Axial chest CT slice 69 of 113 (counted from the lowest slice); tube voltage 135 kVp, convolution kernel FC01; slices 3.00 mm thick, image width 357 mm.
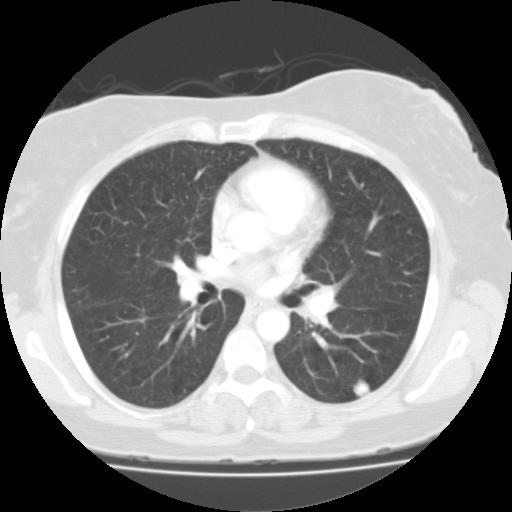
Pulmonary nodule, outlined by all four readers. Box on this slice left=353, top=379, right=371, bottom=398, the union of the readers' outlines on this slice; longest diameter on this slice 11.3–14.1 mm across the four outlines. Ratings across the readers, for the whole nodule: texture from 4/5 to 5/5 (solid) across the four readers; margin from 3/5 to 4/5 across the four readers; sphericity from 3/5 (ovoid) to 4/5 across the four readers; calcification: absent (three), central calcification (one); internal structure soft tissue from all four readers; subtlety 3–5/5 (the readers disagree); malignancy likelihood from 1/5 to 3/5 across the four readers. Scale key (1–5): texture non-solid→solid, margin indistinct→circumscribed, sphericity linear→round, subtlety extremely subtle→obvious, malignancy likelihood highly unlikely→highly suspicious of cancer. Box edges are in pixels from the top-left corner of the image.